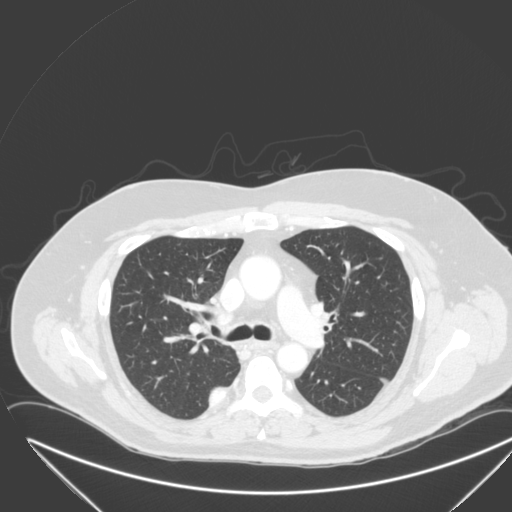
Chest CT, axial plane, 120 kVp, kernel B. Slice 205/315 from the bottom of the scan; thickness 2.00 mm; image width 425 mm.
Pulmonary nodule at left=210, top=388, right=225, bottom=405 (box = that reader's outline on this slice), outlined by one of the four readers; longest diameter on this slice 17.3 mm. Ratings by that reader, for the whole nodule: texture 5/5 (solid); margin 4/5; sphericity 2/5; calcification absent; internal structure soft tissue; subtlety 5/5; malignancy likelihood 4/5. Scale key (1–5): texture non-solid→solid, margin indistinct→circumscribed, sphericity linear→round, subtlety extremely subtle→obvious, malignancy likelihood highly unlikely→highly suspicious of cancer. Box edges are in pixels from the top-left corner of the image.